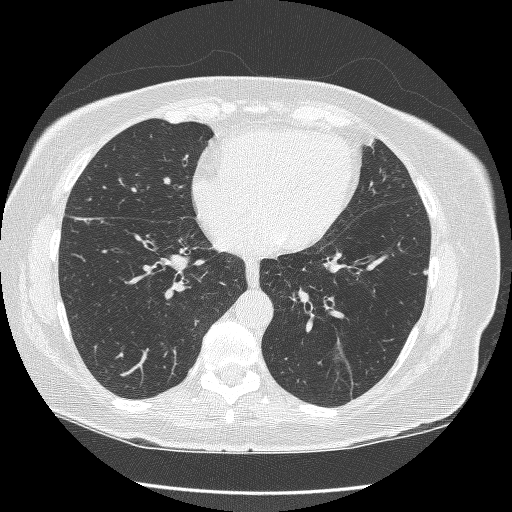
Axial chest CT slice 105 of 246 (counted from the lowest slice); tube voltage 120 kVp, convolution kernel BONE; slices 1.25 mm thick, image width 316 mm.
Pulmonary nodule at left=422, top=268, right=429, bottom=276 (box = the union of the readers' outlines on this slice), outlined by all four readers; longest diameter on this slice 4.6 mm on average over the four outlines (4.1–5.3 mm). Ratings, by the readers' most common answer with dissent counted, for the whole nodule: texture 5/5 (solid) by three of four readers; the rest gave 4/5 (one); margin 4/5 by two of four readers; the rest gave 3/5 (one), 5/5 (circumscribed) (one); sphericity 4/5, all four readers agreeing; calcification absent from all four readers; internal structure soft tissue from all four readers; subtlety 4/5 by two of four readers; the rest gave 2/5 (one), 3/5 (one); malignancy likelihood 3/5, all four readers agreeing. Scale key (1–5): texture non-solid→solid, margin indistinct→circumscribed, sphericity linear→round, subtlety extremely subtle→obvious, malignancy likelihood highly unlikely→highly suspicious of cancer. Box edges are in pixels from the top-left corner of the image.